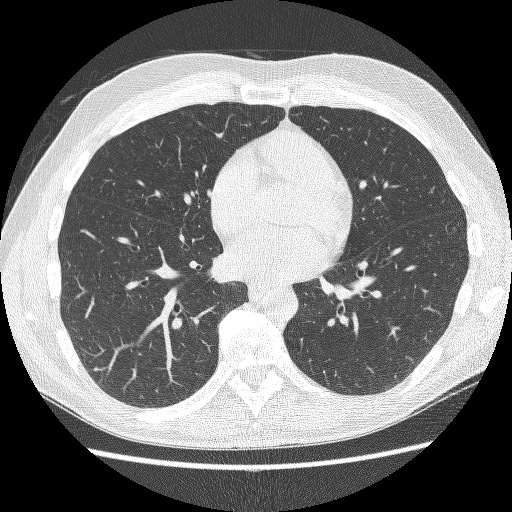
Axial chest CT slice 109 of 252 (counted from the lowest slice); tube voltage 120 kVp, convolution kernel BONE; slices 1.25 mm thick, image width 360 mm.
Pulmonary nodule, outlined by all four readers, three of them on this slice. Box on this slice left=94, top=367, right=98, bottom=371, the union of the readers' outlines on this slice; median longest diameter on this slice 3.1 mm (readers' outlines 3.0–3.5 mm). Median ratings and the readers' spread, for the whole nodule: texture 3.5/5 at the median of four readers, spread 3/5 (part-solid) to 5/5 (solid); median margin 3.5/5 (readers ranged 2/5 to 5/5 (circumscribed)); sphericity 4/5 at the median of four readers, spread 4/5 to 5/5 (round); calcification absent from all four readers; internal structure soft tissue, all four readers agreeing; median subtlety 2.5/5 (readers ranged 1–3); malignancy likelihood 3/5, all four readers agreeing. Scale key (1–5): texture non-solid→solid, margin indistinct→circumscribed, sphericity linear→round, subtlety extremely subtle→obvious, malignancy likelihood highly unlikely→highly suspicious of cancer. Box edges are in pixels from the top-left corner of the image.